Chest CT, axial plane, 120 kVp, kernel BONE. Slice 229/246 from the bottom of the scan; thickness 1.25 mm; image width 334 mm.
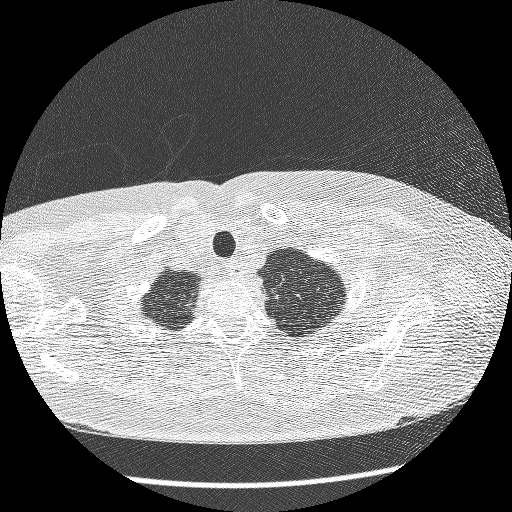
Pulmonary nodule outlined by all four readers, three of them on this slice; box left=272, top=288, right=279, bottom=300 (the union of the readers' outlines on this slice); longest diameter on this slice 3.2 mm on average over the three outlines (2.4–3.8 mm). The readers' prevailing ratings and who disagreed, for the whole nodule: texture 5/5 (solid) from all four readers; margin 4/5 by two of four readers; the rest gave 1/5 (indistinct) (one), 5/5 (circumscribed) (one); sphericity 2/5 by three of four readers; the rest gave 4/5 (one); calcification absent from all four readers; internal structure soft tissue, all four readers agreeing; most readers (three of four) put subtlety at 3/5, others 4/5 (one); malignancy likelihood 2/5 by two of four readers; the rest gave 3/5 (one), 4/5 (one). Scale key (1–5): texture non-solid→solid, margin indistinct→circumscribed, sphericity linear→round, subtlety extremely subtle→obvious, malignancy likelihood highly unlikely→highly suspicious of cancer. Box edges are in pixels from the top-left corner of the image.